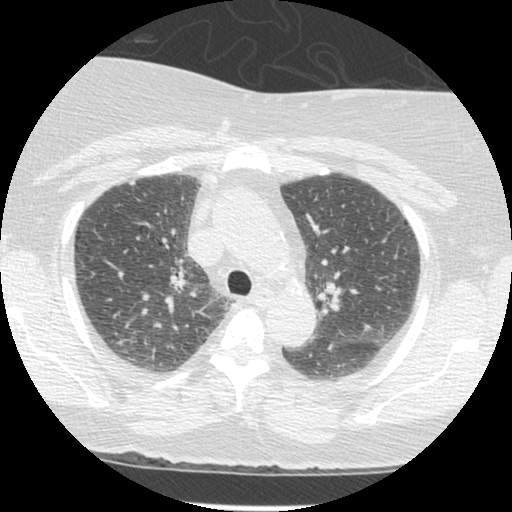
Chest CT, axial plane, 120 kVp, kernel STANDARD. Slice 263/381 from the bottom of the scan; thickness 1.25 mm; image width 320 mm.
Pulmonary nodule, outlined by one of the four readers. Box on this slice left=129, top=181, right=135, bottom=185, that reader's outline on this slice; longest diameter on this slice 4.2 mm. Ratings by that reader, for the whole nodule: texture 5/5 (solid); margin 5/5 (circumscribed); sphericity 3/5 (ovoid); calcification absent; internal structure soft tissue; subtlety 4/5; malignancy likelihood 3/5. Scale key (1–5): texture non-solid→solid, margin indistinct→circumscribed, sphericity linear→round, subtlety extremely subtle→obvious, malignancy likelihood highly unlikely→highly suspicious of cancer. Box edges are in pixels from the top-left corner of the image.